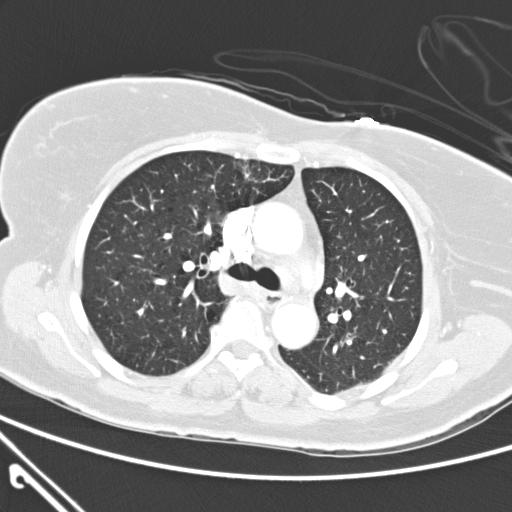
Axial chest CT slice 181 of 300 (counted from the lowest slice); tube voltage 120 kVp, convolution kernel D; slices 2.00 mm thick, image width 323 mm.
This slice carries no reader outline of a nodule 3 mm or larger.